Axial chest CT slice 107 of 128 (counted from the lowest slice); tube voltage 120 kVp, convolution kernel STANDARD; slices 2.50 mm thick, image width 380 mm.
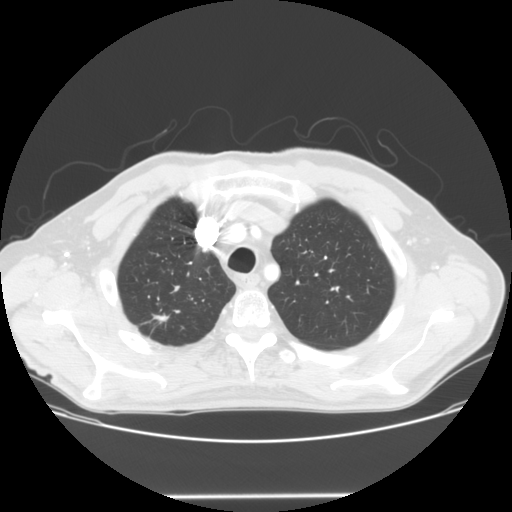
Pulmonary nodule, outlined by all four readers. Box on this slice left=151, top=314, right=170, bottom=324, the union of the readers' outlines on this slice; median longest diameter on this slice 12.7 mm (readers' outlines 11.4–13.5 mm). Median ratings and the readers' spread, for the whole nodule: median texture 5/5 (solid) (readers ranged 4/5 to 5/5 (solid)); median margin 3.5/5 (readers ranged 3/5 to 4/5); median sphericity 3/5 (ovoid) (readers ranged 2/5 to 5/5 (round)); calcification: absent (three), central calcification (one); internal structure soft tissue from all four readers; median subtlety 4.5/5 (readers ranged 4–5); median malignancy likelihood 4/5 (readers ranged 2–5). Scale key (1–5): texture non-solid→solid, margin indistinct→circumscribed, sphericity linear→round, subtlety extremely subtle→obvious, malignancy likelihood highly unlikely→highly suspicious of cancer. Box edges are in pixels from the top-left corner of the image.